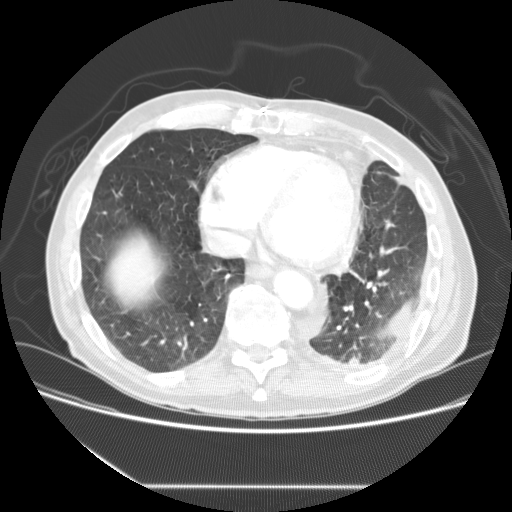
Axial slice 61 of 149 of a chest CT (slice 1 is the lowest), reconstructed with the STANDARD kernel at 120 kVp; 2.50 mm slice thickness and 380 mm image width.
Pulmonary nodule at left=350, top=357, right=358, bottom=365 (box = that reader's outline on this slice), outlined by one of the four readers; longest diameter on this slice 7.9 mm. Ratings by that reader, for the whole nodule: texture 5/5 (solid); margin 5/5 (circumscribed); sphericity 4/5; calcification absent; internal structure soft tissue; subtlety 3/5; malignancy likelihood 2/5. Scale key (1–5): texture non-solid→solid, margin indistinct→circumscribed, sphericity linear→round, subtlety extremely subtle→obvious, malignancy likelihood highly unlikely→highly suspicious of cancer. Box edges are in pixels from the top-left corner of the image.